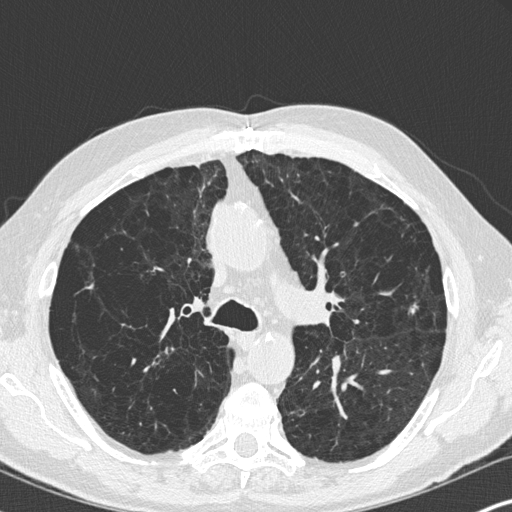
Axial slice 213 of 347 of a chest CT (slice 1 is the lowest), reconstructed with the B45f kernel at 120 kVp; 1.00 mm slice thickness and 320 mm image width.
Pulmonary nodule, outlined by one of the four readers. Box on this slice left=410, top=309, right=415, bottom=313, that reader's outline on this slice; longest diameter on this slice 3.6 mm. That reader's ratings, for the whole nodule: texture 5/5 (solid); margin 4/5; sphericity 4/5; calcification absent; internal structure soft tissue; subtlety 5/5; malignancy likelihood 2/5. Scale key (1–5): texture non-solid→solid, margin indistinct→circumscribed, sphericity linear→round, subtlety extremely subtle→obvious, malignancy likelihood highly unlikely→highly suspicious of cancer. Box edges are in pixels from the top-left corner of the image.